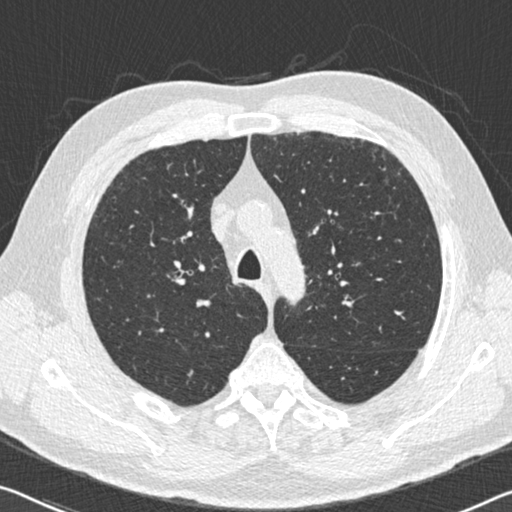
Chest CT, axial plane, 120 kVp, kernel B30f. Slice 424/536 from the bottom of the scan; thickness 0.75 mm; image width 336 mm.
Pulmonary nodule outlined by three of the four readers, one of them on this slice; box left=382, top=180, right=387, bottom=185 (the one reader's outline on this slice); longest diameter on this slice 4.2 mm. Ratings across the readers, for the whole nodule: texture 5/5 (solid) from all three readers; margin from 4/5 to 5/5 (circumscribed) across the three readers; sphericity from 2/5 to 3/5 (ovoid) across the three readers; calcification: absent (two), non-central calcification (one); internal structure soft tissue, all three readers agreeing; subtlety rated between 2 and 5 out of 5 by the three readers; malignancy likelihood from 2/5 to 3/5 across the three readers. Scale key (1–5): texture non-solid→solid, margin indistinct→circumscribed, sphericity linear→round, subtlety extremely subtle→obvious, malignancy likelihood highly unlikely→highly suspicious of cancer. Box edges are in pixels from the top-left corner of the image.